Chest CT, axial plane, 120 kVp, kernel STANDARD. Slice 55/471 from the bottom of the scan; thickness 1.25 mm; image width 300 mm.
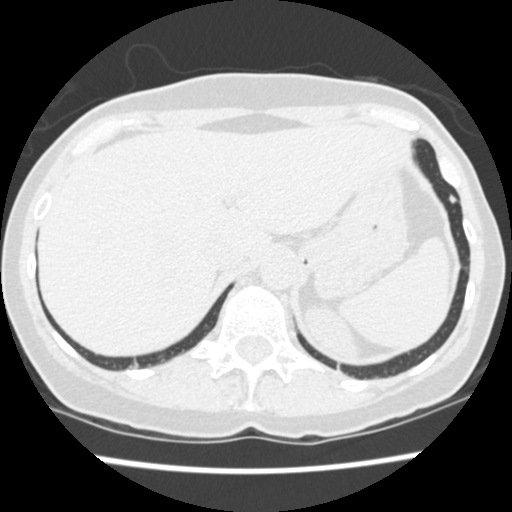
Pulmonary nodule, outlined by all four readers. Box on this slice left=448, top=194, right=459, bottom=205, the union of the readers' outlines on this slice; median longest diameter on this slice 6.1 mm (readers' outlines 5.6–7.9 mm). Median ratings and the readers' spread, for the whole nodule: texture 5/5 (solid) from all four readers; margin 4/5 at the median of four readers, spread 4/5 to 5/5 (circumscribed); sphericity 3/5 (ovoid) at the median of four readers, spread 3/5 (ovoid) to 5/5 (round); calcification absent, all four readers agreeing; internal structure soft tissue, all four readers agreeing; subtlety 3/5 at the median of four readers, spread 3–4; median malignancy likelihood 3/5 (readers ranged 2–4). Scale key (1–5): texture non-solid→solid, margin indistinct→circumscribed, sphericity linear→round, subtlety extremely subtle→obvious, malignancy likelihood highly unlikely→highly suspicious of cancer. Box edges are in pixels from the top-left corner of the image.